One axial slice (181 of 275, counting up from the lowest) of a chest CT acquired at 120 kVp with the D kernel; the image is 337 mm wide and the slice is 1.00 mm thick.
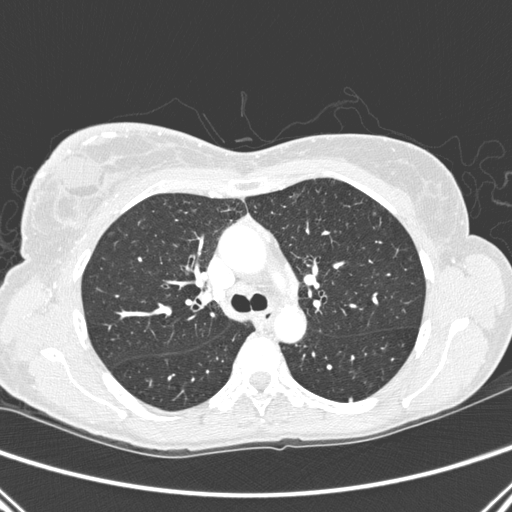
Pulmonary nodule, outlined by two of the four readers. Box on this slice left=348, top=398, right=353, bottom=403, the union of the readers' outlines on this slice; longest diameter on this slice 4.0 mm on average over the two outlines (3.7–4.2 mm). Ratings, by the readers' most common answer with dissent counted, for the whole nodule: texture 5/5 (solid), both readers agreeing; margin split among the readers: 4/5 (one), 5/5 (circumscribed) (one); sphericity 5/5 (round) from both readers; calcification absent from both readers; internal structure soft tissue from both readers; subtlety split among the readers: 2/5 (one), 4/5 (one); malignancy likelihood 1/5 from both readers. Scale key (1–5): texture non-solid→solid, margin indistinct→circumscribed, sphericity linear→round, subtlety extremely subtle→obvious, malignancy likelihood highly unlikely→highly suspicious of cancer. Box edges are in pixels from the top-left corner of the image.